Chest CT, axial plane, 120 kVp, kernel STANDARD. Slice 151/261 from the bottom of the scan; thickness 1.25 mm; image width 400 mm.
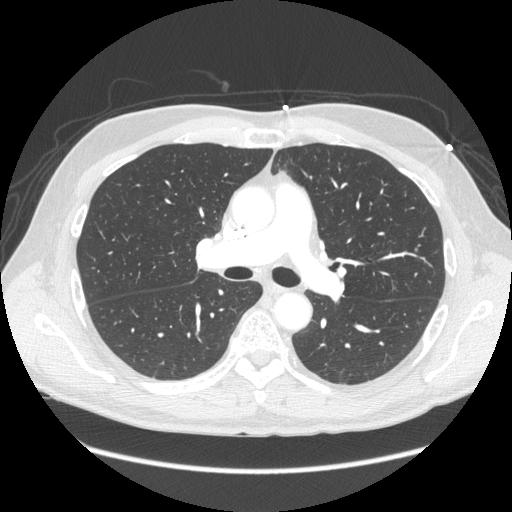
Pulmonary nodule, outlined by two of the four readers, one of them on this slice. Box on this slice left=414, top=248, right=418, bottom=252, the one reader's outline on this slice; longest diameter on this slice 3.9 mm. Ratings, median across the readers with their spread, for the whole nodule: texture 5/5 (solid) from both readers; median margin 4.5/5 (readers ranged 4/5 to 5/5 (circumscribed)); sphericity 5/5 (round) from both readers; calcification absent from both readers; internal structure soft tissue, both readers agreeing; subtlety 1.5/5 at the median of two readers, spread 1–2; median malignancy likelihood 2.5/5 (readers ranged 2–3). Scale key (1–5): texture non-solid→solid, margin indistinct→circumscribed, sphericity linear→round, subtlety extremely subtle→obvious, malignancy likelihood highly unlikely→highly suspicious of cancer. Box edges are in pixels from the top-left corner of the image.